Chest CT, axial plane, 130 kVp, kernel B40s. Slice 106/278 from the bottom of the scan; thickness 3.00 mm; image width 500 mm.
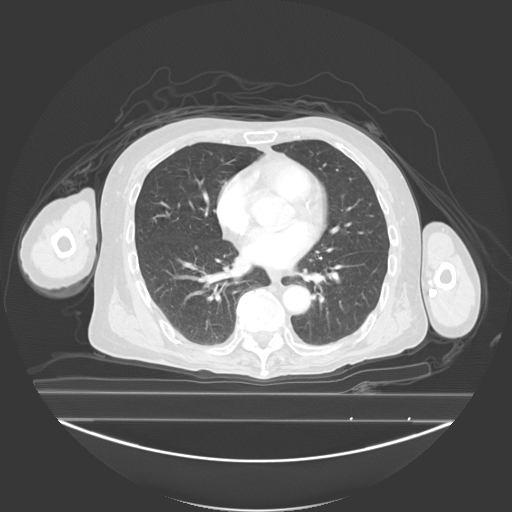
Pulmonary nodule at left=194, top=246, right=198, bottom=249 (box = the union of the readers' outlines on this slice), outlined by three of the four readers; longest diameter on this slice 4.2 mm on average over the three outlines (3.5–4.9 mm). Ratings, by the readers' most common answer with dissent counted, for the whole nodule: texture split among the readers: 1/5 (non-solid) (one), 3/5 (part-solid) (one), 5/5 (solid) (one); margin split among the readers: 3/5 (one), 4/5 (one), 5/5 (circumscribed) (one); sphericity 5/5 (round), all three readers agreeing; calcification absent, all three readers agreeing; internal structure soft tissue, all three readers agreeing; subtlety split among the readers: 2/5 (one), 3/5 (one), 4/5 (one); most readers (two of three) put malignancy likelihood at 2/5, others 3/5 (one). Scale key (1–5): texture non-solid→solid, margin indistinct→circumscribed, sphericity linear→round, subtlety extremely subtle→obvious, malignancy likelihood highly unlikely→highly suspicious of cancer. Box edges are in pixels from the top-left corner of the image.